One axial slice (204 of 557, counting up from the lowest) of a chest CT acquired at 120 kVp with the STANDARD kernel; the image is 360 mm wide and the slice is 1.25 mm thick.
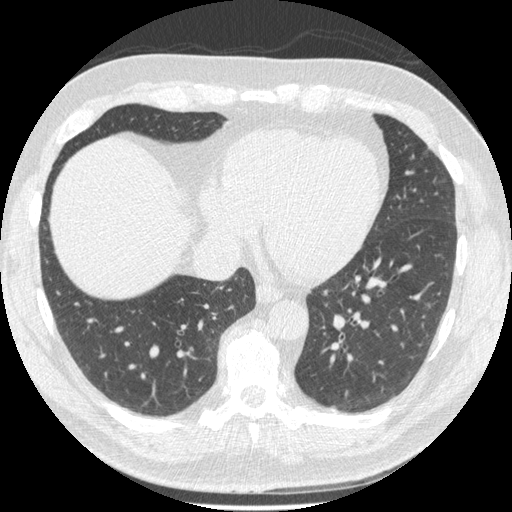
Pulmonary nodule, outlined by two of the four readers, one of them on this slice. Box on this slice left=330, top=405, right=336, bottom=410, the one reader's outline on this slice; longest diameter on this slice 4.4 mm. Ratings across the readers, for the whole nodule: texture 5/5 (solid), both readers agreeing; margin 3/5, both readers agreeing; sphericity 3/5 (ovoid), both readers agreeing; calcification absent from both readers; internal structure soft tissue, both readers agreeing; subtlety 3/5 from both readers; malignancy likelihood from 1/5 to 3/5 across the two readers. Scale key (1–5): texture non-solid→solid, margin indistinct→circumscribed, sphericity linear→round, subtlety extremely subtle→obvious, malignancy likelihood highly unlikely→highly suspicious of cancer. Box edges are in pixels from the top-left corner of the image.